One axial slice (184 of 289, counting up from the lowest) of a chest CT acquired at 120 kVp with the STANDARD kernel; the image is 391 mm wide and the slice is 1.25 mm thick.
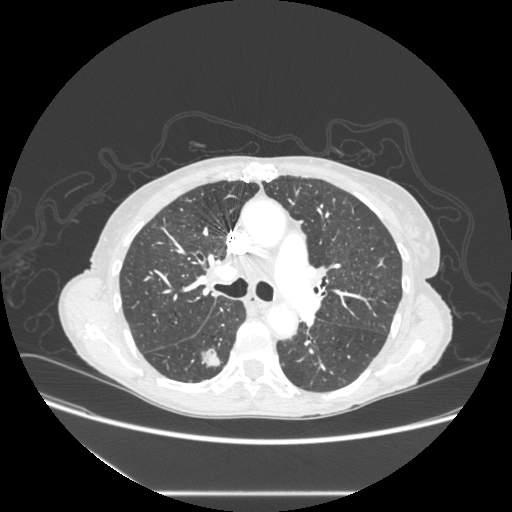
Pulmonary nodule outlined by all four readers; box left=201, top=348, right=221, bottom=367 (the union of the readers' outlines on this slice); longest diameter on this slice 17.0–17.6 mm across the four outlines. Ratings across the readers, for the whole nodule: texture from 4/5 to 5/5 (solid) across the four readers; margin 4/5 from all four readers; sphericity from 3/5 (ovoid) to 5/5 (round) across the four readers; calcification absent from all four readers; internal structure soft tissue, all four readers agreeing; subtlety from 4/5 to 5/5 across the four readers; malignancy likelihood 3–5/5 (the readers disagree). Scale key (1–5): texture non-solid→solid, margin indistinct→circumscribed, sphericity linear→round, subtlety extremely subtle→obvious, malignancy likelihood highly unlikely→highly suspicious of cancer. Box edges are in pixels from the top-left corner of the image.